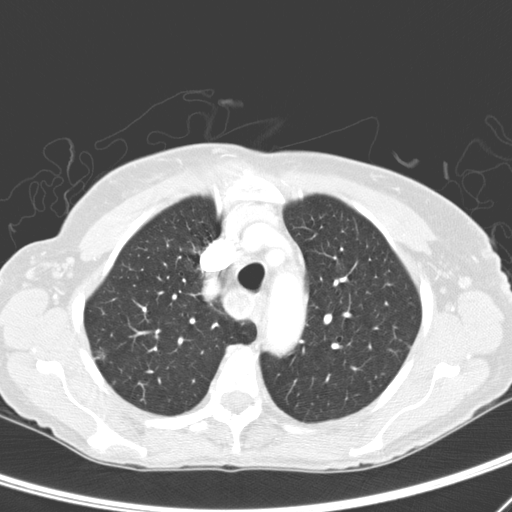
This is axial slice 225 of 276 (slice 1 is the lowest) of a chest CT; the image is 316 mm wide and the slice is 2.00 mm thick. Pulmonary nodule outlined by two of the four readers; box left=94, top=348, right=106, bottom=360 (the union of the readers' outlines on this slice); longest diameter on this slice 7.5–8.8 mm across the two outlines. Ratings across the readers, for the whole nodule: texture from 1/5 (non-solid) to 2/5 across the two readers; margin from 1/5 (indistinct) to 2/5 across the two readers; sphericity 4/5, both readers agreeing; calcification absent from both readers; internal structure soft tissue, both readers agreeing; subtlety rated between 3 and 4 out of 5 by the two readers; malignancy likelihood 3/5 from both readers. Scale key (1–5): texture non-solid→solid, margin indistinct→circumscribed, sphericity linear→round, subtlety extremely subtle→obvious, malignancy likelihood highly unlikely→highly suspicious of cancer. Box edges are in pixels from the top-left corner of the image.
Tube voltage 120 kVp; convolution kernel D.